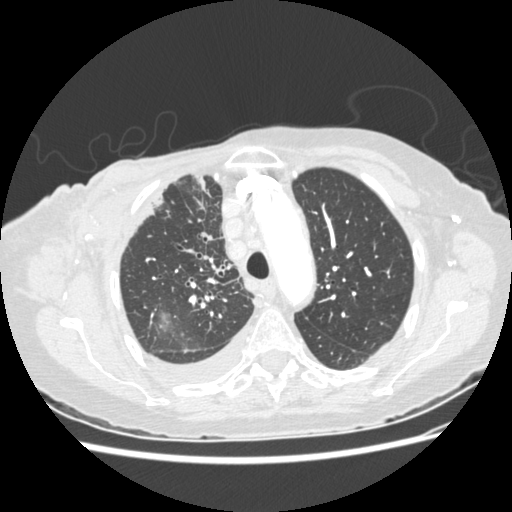
This is axial slice 194 of 238 (slice 1 is the lowest) of a chest CT; the image is 340 mm wide and the slice is 1.25 mm thick. Pulmonary nodule, outlined by two of the four readers, one of them on this slice. Box on this slice left=159, top=311, right=172, bottom=328, the one reader's outline on this slice; longest diameter on this slice 11.6 mm. Ratings, median across the readers with their spread, for the whole nodule: texture 5/5 (solid) from both readers; median margin 4.5/5 (readers ranged 4/5 to 5/5 (circumscribed)); sphericity 4/5, both readers agreeing; calcification absent, both readers agreeing; internal structure soft tissue, both readers agreeing; subtlety 5/5 from both readers; malignancy likelihood 4/5 at the median of two readers, spread 3–5. Scale key (1–5): texture non-solid→solid, margin indistinct→circumscribed, sphericity linear→round, subtlety extremely subtle→obvious, malignancy likelihood highly unlikely→highly suspicious of cancer. Box edges are in pixels from the top-left corner of the image.
Acquired at 120 kVp and reconstructed with the STANDARD kernel.